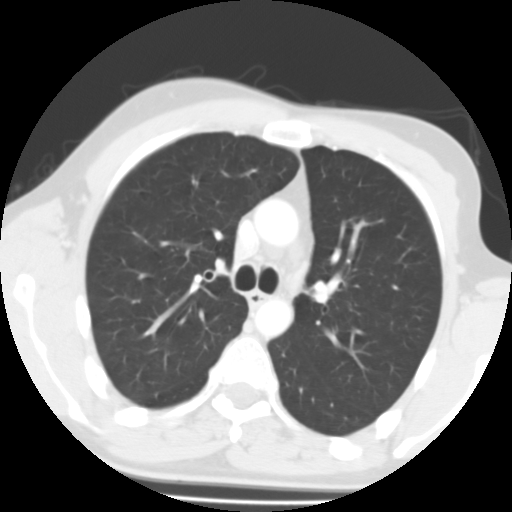
Chest CT, axial plane, 135 kVp, kernel FC01. Slice 85/126 from the bottom of the scan; thickness 3.00 mm; image width 298 mm.
This slice carries no reader outline of a nodule 3 mm or larger.